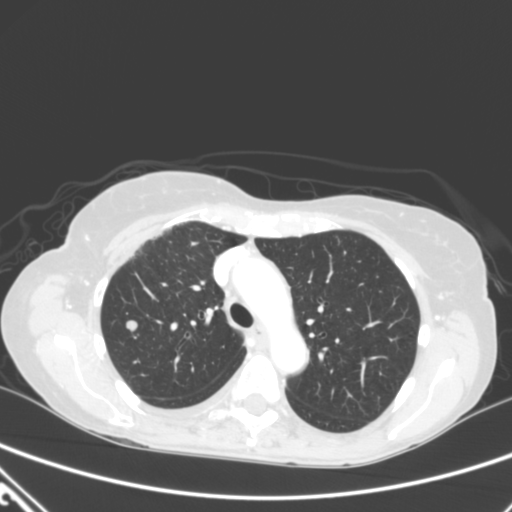
Axial chest CT slice 234 of 320 (counted from the lowest slice); 2.00 mm thick, image width 339 mm. Pulmonary nodule outlined by all four readers; box left=125, top=320, right=138, bottom=332 (the union of the readers' outlines on this slice); longest diameter on this slice 8.1 mm on average over the four outlines (7.2–9.2 mm). Ratings, by the readers' most common answer with dissent counted, for the whole nodule: texture 5/5 (solid) from all four readers; most readers (three of four) put margin at 5/5 (circumscribed), others 4/5 (one); sphericity split among the readers: 4/5 (two), 5/5 (round) (two); calcification absent, all four readers agreeing; internal structure soft tissue, all four readers agreeing; subtlety 5/5 from all four readers; malignancy likelihood 5/5 by two of four readers; the rest gave 2/5 (one), 4/5 (one). Scale key (1–5): texture non-solid→solid, margin indistinct→circumscribed, sphericity linear→round, subtlety extremely subtle→obvious, malignancy likelihood highly unlikely→highly suspicious of cancer. Box edges are in pixels from the top-left corner of the image.
Tube voltage 120 kVp; convolution kernel B.